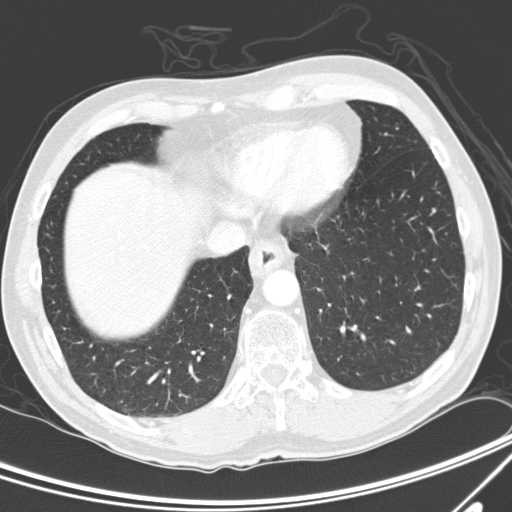
Chest CT, axial plane, 120 kVp, kernel D. Slice 70/300 from the bottom of the scan; thickness 2.00 mm; image width 347 mm.
Pulmonary nodule at left=432, top=208, right=436, bottom=213 (box = that reader's outline on this slice), outlined by one of the four readers; longest diameter on this slice 4.3 mm. Ratings by that reader, for the whole nodule: texture 5/5 (solid); margin 4/5; sphericity 5/5 (round); calcification absent; internal structure soft tissue; subtlety 3/5; malignancy likelihood 3/5. Scale key (1–5): texture non-solid→solid, margin indistinct→circumscribed, sphericity linear→round, subtlety extremely subtle→obvious, malignancy likelihood highly unlikely→highly suspicious of cancer. Box edges are in pixels from the top-left corner of the image.